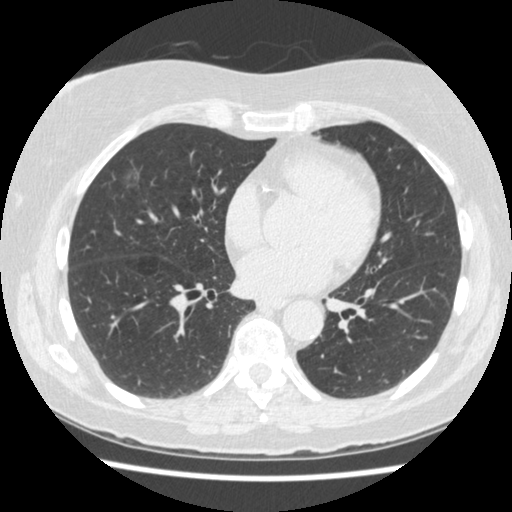
Slice 210/474 of a chest CT, counting up from the lowest; image width 320 mm, slice thickness 1.25 mm. Pulmonary nodule outlined by all four readers, two of them on this slice; box left=119, top=169, right=137, bottom=186 (the union of the readers' outlines on this slice); longest diameter on this slice 10.8 mm on average over the two outlines (9.5–12.1 mm). Ratings, by the readers' most common answer with dissent counted, for the whole nodule: texture 3/5 (part-solid) by three of four readers; the rest gave 2/5 (one); most readers (three of four) put margin at 3/5, others 1/5 (indistinct) (one); sphericity split among the readers: 2/5 (one), 3/5 (ovoid) (one), 4/5 (one), 5/5 (round) (one); calcification absent, all four readers agreeing; internal structure soft tissue, all four readers agreeing; subtlety 5/5 by two of four readers; the rest gave 3/5 (one), 4/5 (one); malignancy likelihood 5/5 by three of four readers; the rest gave 3/5 (one). Scale key (1–5): texture non-solid→solid, margin indistinct→circumscribed, sphericity linear→round, subtlety extremely subtle→obvious, malignancy likelihood highly unlikely→highly suspicious of cancer. Box edges are in pixels from the top-left corner of the image.
Acquired at 120 kVp and reconstructed with the STANDARD kernel.